Axial slice 162 of 275 of a chest CT (slice 1 is the lowest), reconstructed with the D kernel at 120 kVp; 1.00 mm slice thickness and 400 mm image width.
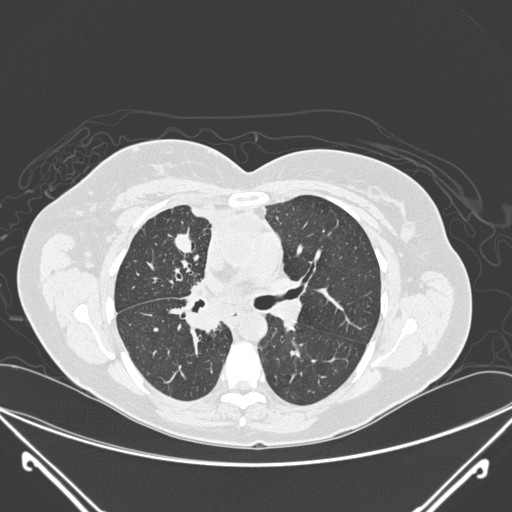
Pulmonary nodule outlined by all four readers; box left=174, top=228, right=192, bottom=254 (the union of the readers' outlines on this slice); longest diameter on this slice 18.4 mm on average over the four outlines (16.7–20.6 mm). The readers' prevailing ratings and who disagreed, for the whole nodule: texture 5/5 (solid) from all four readers; margin 4/5 by two of four readers; the rest gave 3/5 (one), 5/5 (circumscribed) (one); sphericity 2/5 by two of four readers; the rest gave 3/5 (ovoid) (one), 5/5 (round) (one); calcification absent by three of four readers, central calcification (one); internal structure soft tissue from all four readers; subtlety 5/5 from all four readers; malignancy likelihood split among the readers: 1/5 (one), 3/5 (one), 4/5 (one), 5/5 (one). Scale key (1–5): texture non-solid→solid, margin indistinct→circumscribed, sphericity linear→round, subtlety extremely subtle→obvious, malignancy likelihood highly unlikely→highly suspicious of cancer. Box edges are in pixels from the top-left corner of the image.